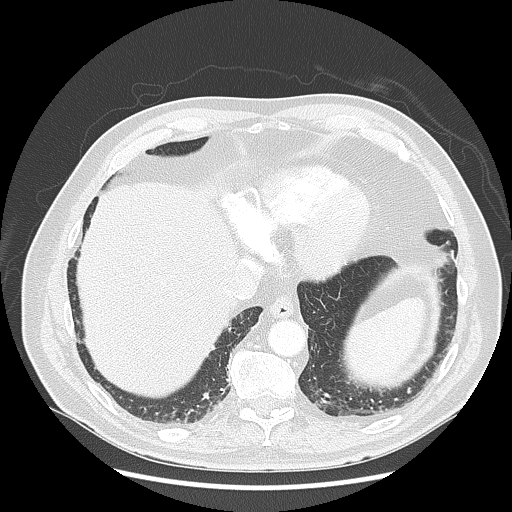
One axial slice (51 of 143, counting up from the lowest) of a chest CT acquired at 120 kVp with the LUNG kernel; the image is 400 mm wide and the slice is 2.50 mm thick.
Pulmonary nodule outlined by one of the four readers; box left=202, top=392, right=210, bottom=400 (that reader's outline on this slice); longest diameter on this slice 8.3 mm. That reader's ratings, for the whole nodule: texture 5/5 (solid); margin 4/5; sphericity 4/5; calcification absent; internal structure soft tissue; subtlety 2/5; malignancy likelihood 2/5. Scale key (1–5): texture non-solid→solid, margin indistinct→circumscribed, sphericity linear→round, subtlety extremely subtle→obvious, malignancy likelihood highly unlikely→highly suspicious of cancer. Box edges are in pixels from the top-left corner of the image.